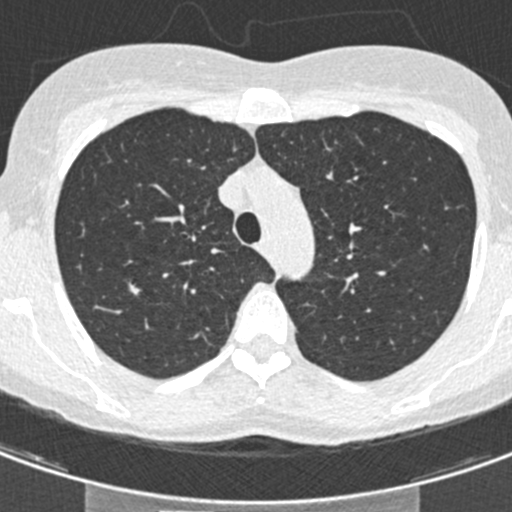
One axial slice (328 of 429, counting up from the lowest) of a chest CT acquired at 120 kVp with the B30f kernel; the image is 275 mm wide and the slice is 0.75 mm thick.
Pulmonary nodule outlined by all four readers; box left=125, top=280, right=142, bottom=297 (the union of the readers' outlines on this slice); longest diameter on this slice 7.5–11.5 mm across the four outlines. The readers' ratings, as ranges where they differ, for the whole nodule: texture from 3/5 (part-solid) to 4/5 across the four readers; margin from 1/5 (indistinct) to 4/5 across the four readers; sphericity from 2/5 to 5/5 (round) across the four readers; calcification absent from all four readers; internal structure soft tissue, all four readers agreeing; subtlety rated between 3 and 5 out of 5 by the four readers; malignancy likelihood from 3/5 to 4/5 across the four readers. Scale key (1–5): texture non-solid→solid, margin indistinct→circumscribed, sphericity linear→round, subtlety extremely subtle→obvious, malignancy likelihood highly unlikely→highly suspicious of cancer. Box edges are in pixels from the top-left corner of the image.